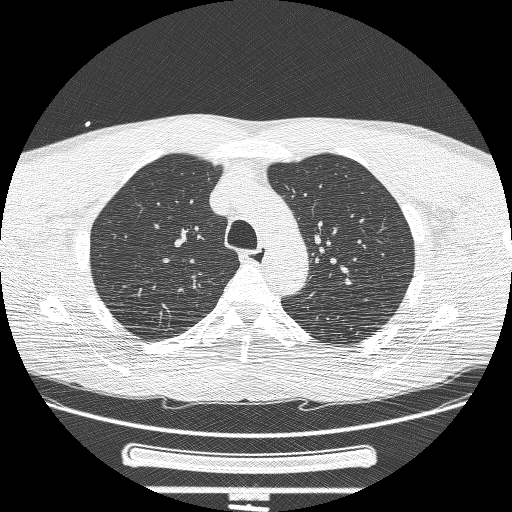
Slice 181/244 of a chest CT, counting up from the lowest; image width 373 mm, slice thickness 1.25 mm. The readers outlined no nodule of 3 mm or more on this slice.
Acquired at 120 kVp and reconstructed with the BONE kernel.